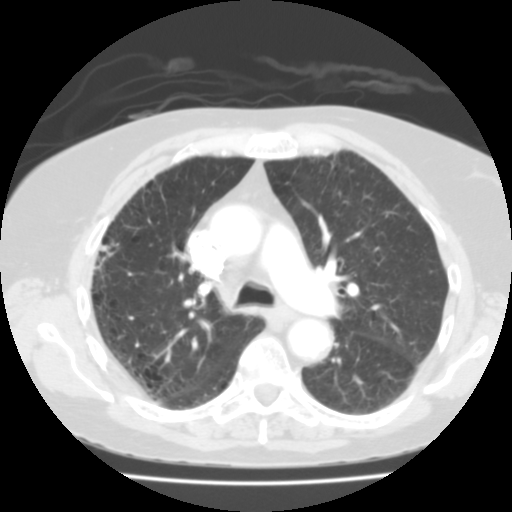
One axial slice (88 of 136, counting up from the lowest) of a chest CT acquired at 135 kVp with the FC03 kernel; the image is 330 mm wide and the slice is 2.00 mm thick.
Pulmonary nodule at left=99, top=245, right=112, bottom=251 (box = that reader's outline on this slice), outlined by one of the four readers; longest diameter on this slice 8.8 mm. Ratings by that reader, for the whole nodule: texture 1/5 (non-solid); margin 2/5; sphericity 5/5 (round); calcification absent; internal structure soft tissue; subtlety 1/5; malignancy likelihood 2/5. Scale key (1–5): texture non-solid→solid, margin indistinct→circumscribed, sphericity linear→round, subtlety extremely subtle→obvious, malignancy likelihood highly unlikely→highly suspicious of cancer. Box edges are in pixels from the top-left corner of the image.